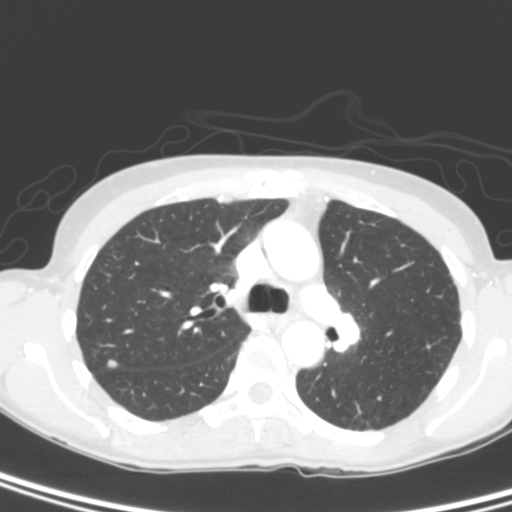
Axial chest CT slice 185 of 280 (counted from the lowest slice); tube voltage 120 kVp, convolution kernel B; slices 2.00 mm thick, image width 293 mm.
Pulmonary nodule outlined by all four readers; box left=105, top=360, right=119, bottom=370 (the union of the readers' outlines on this slice); longest diameter on this slice 7.0 mm on average over the four outlines (5.6–7.7 mm). Ratings, by the readers' most common answer with dissent counted, for the whole nodule: texture 5/5 (solid) by three of four readers; the rest gave 4/5 (one); most readers (three of four) put margin at 4/5, others 5/5 (circumscribed) (one); sphericity 3/5 (ovoid) by three of four readers; the rest gave 5/5 (round) (one); calcification absent, all four readers agreeing; internal structure soft tissue, all four readers agreeing; subtlety 5/5 by two of four readers; the rest gave 2/5 (one), 4/5 (one); malignancy likelihood 2/5 by two of four readers; the rest gave 3/5 (one), 4/5 (one). Scale key (1–5): texture non-solid→solid, margin indistinct→circumscribed, sphericity linear→round, subtlety extremely subtle→obvious, malignancy likelihood highly unlikely→highly suspicious of cancer. Box edges are in pixels from the top-left corner of the image.